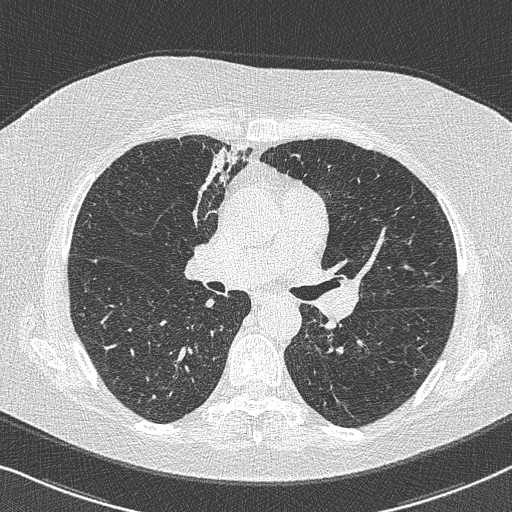
Axial chest CT slice 444 of 733 (counted from the lowest slice); 0.60 mm thick, image width 326 mm. Pulmonary nodule outlined by all four readers, two of them on this slice; box left=412, top=367, right=418, bottom=376 (the union of the readers' outlines on this slice); longest diameter on this slice 2.8–6.0 mm across the two outlines. Ratings across the readers, for the whole nodule: texture 5/5 (solid) from all four readers; margin from 3/5 to 5/5 (circumscribed) across the four readers; sphericity from 3/5 (ovoid) to 5/5 (round) across the four readers; calcification absent, all four readers agreeing; internal structure soft tissue from all four readers; subtlety 4–5/5 (the readers disagree); malignancy likelihood rated between 3 and 4 out of 5 by the four readers. Scale key (1–5): texture non-solid→solid, margin indistinct→circumscribed, sphericity linear→round, subtlety extremely subtle→obvious, malignancy likelihood highly unlikely→highly suspicious of cancer. Box edges are in pixels from the top-left corner of the image.
Acquired at 120 kVp and reconstructed with the B50f kernel.